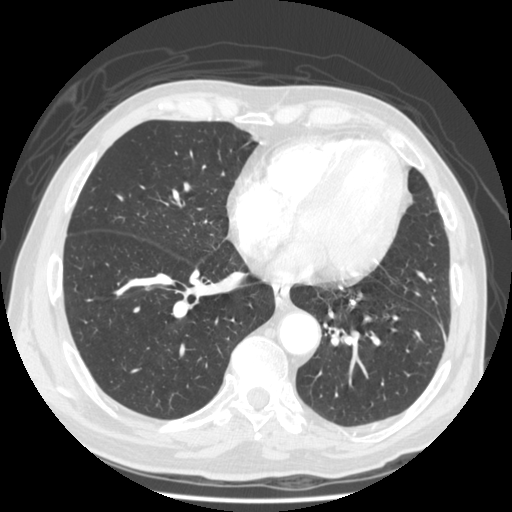
Axial slice 214 of 501 of a chest CT (slice 1 is the lowest), reconstructed with the STANDARD kernel at 140 kVp; 1.25 mm slice thickness and 360 mm image width.
No nodule of 3 mm or larger was outlined by any of the four readers on this slice.